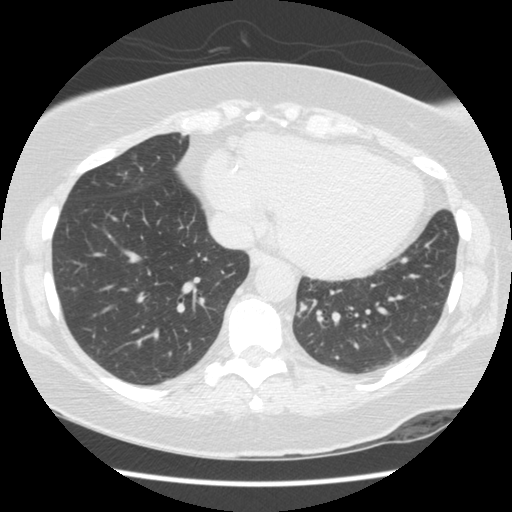
Axial chest CT slice 52 of 154 (counted from the lowest slice); 2.50 mm thick, image width 330 mm. Pulmonary nodule at left=301, top=303, right=307, bottom=311 (box = that reader's outline on this slice), outlined by one of the four readers; longest diameter on this slice 5.5 mm. Ratings by that reader, for the whole nodule: texture 4/5; margin 3/5; sphericity 2/5; calcification absent; internal structure soft tissue; subtlety 4/5; malignancy likelihood 1/5. Scale key (1–5): texture non-solid→solid, margin indistinct→circumscribed, sphericity linear→round, subtlety extremely subtle→obvious, malignancy likelihood highly unlikely→highly suspicious of cancer. Box edges are in pixels from the top-left corner of the image.
Acquired at 120 kVp and reconstructed with the STANDARD kernel.